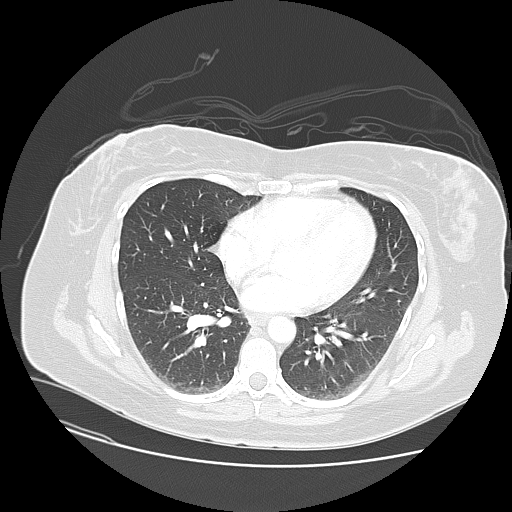
Chest CT, axial plane, 120 kVp, kernel LUNG. Slice 48/109 from the bottom of the scan; thickness 2.50 mm; image width 400 mm.
No nodule of 3 mm or larger was outlined by any of the four readers on this slice.